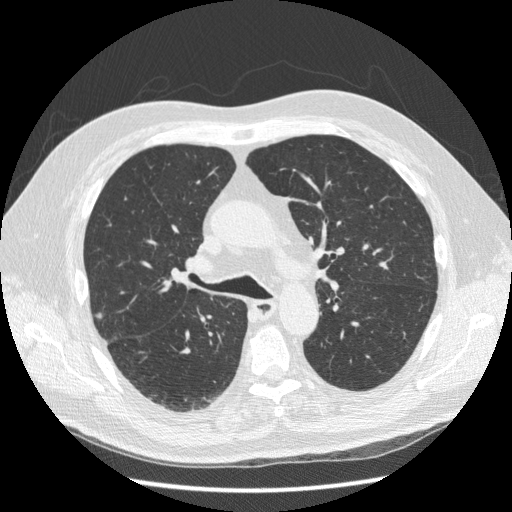
Axial slice 127 of 216 of a chest CT (slice 1 is the lowest), reconstructed with the STANDARD kernel at 120 kVp; 1.25 mm slice thickness and 360 mm image width.
Pulmonary nodule at left=95, top=312, right=103, bottom=319 (box = the union of the readers' outlines on this slice), outlined by three of the four readers; longest diameter on this slice 5.4 mm on average over the three outlines (4.7–6.0 mm). The readers' prevailing ratings and who disagreed, for the whole nodule: texture 5/5 (solid), all three readers agreeing; margin 5/5 (circumscribed) by two of three readers; the rest gave 4/5 (one); sphericity 4/5 by two of three readers; the rest gave 5/5 (round) (one); calcification absent, all three readers agreeing; internal structure soft tissue by two of three readers, adipose tissue (one); most readers (two of three) put subtlety at 5/5, others 4/5 (one); malignancy likelihood 2/5 by two of three readers; the rest gave 4/5 (one). Scale key (1–5): texture non-solid→solid, margin indistinct→circumscribed, sphericity linear→round, subtlety extremely subtle→obvious, malignancy likelihood highly unlikely→highly suspicious of cancer. Box edges are in pixels from the top-left corner of the image.